One axial slice (63 of 315, counting up from the lowest) of a chest CT acquired at 120 kVp with the B kernel; the image is 425 mm wide and the slice is 2.00 mm thick.
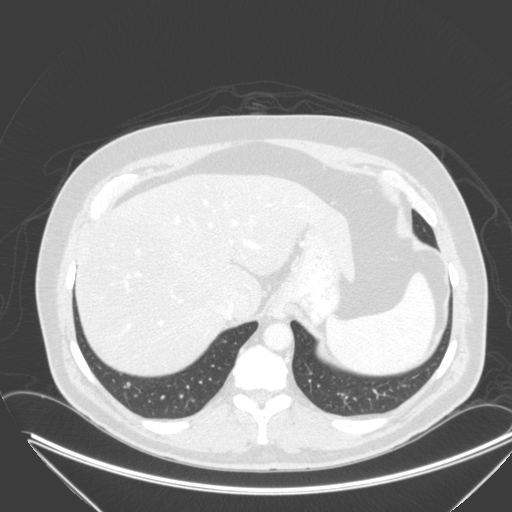
Pulmonary nodule outlined by three of the four readers; box left=125, top=382, right=131, bottom=387 (the union of the readers' outlines on this slice); longest diameter on this slice 4.9 mm on average over the three outlines (4.5–5.3 mm). The readers' prevailing ratings and who disagreed, for the whole nodule: texture 5/5 (solid) from all three readers; most readers (two of three) put margin at 5/5 (circumscribed), others 4/5 (one); sphericity 5/5 (round) by two of three readers; the rest gave 3/5 (ovoid) (one); calcification absent, all three readers agreeing; internal structure soft tissue from all three readers; most readers (two of three) put subtlety at 3/5, others 5/5 (one); malignancy likelihood 3/5 by two of three readers; the rest gave 2/5 (one). Scale key (1–5): texture non-solid→solid, margin indistinct→circumscribed, sphericity linear→round, subtlety extremely subtle→obvious, malignancy likelihood highly unlikely→highly suspicious of cancer. Box edges are in pixels from the top-left corner of the image.